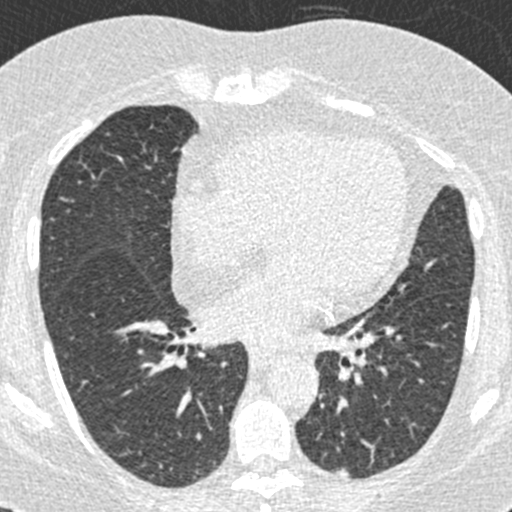
This is axial slice 232 of 423 (slice 1 is the lowest) of a chest CT; the image is 266 mm wide and the slice is 0.75 mm thick. Pulmonary nodule at left=334, top=467, right=350, bottom=477 (box = that reader's outline on this slice), outlined by one of the four readers; longest diameter on this slice 8.6 mm. That reader's ratings, for the whole nodule: texture 3/5 (part-solid); margin 3/5; sphericity 3/5 (ovoid); calcification absent; internal structure soft tissue; subtlety 5/5; malignancy likelihood 3/5. Scale key (1–5): texture non-solid→solid, margin indistinct→circumscribed, sphericity linear→round, subtlety extremely subtle→obvious, malignancy likelihood highly unlikely→highly suspicious of cancer. Box edges are in pixels from the top-left corner of the image.
Scan settings: 120 kVp, B30f reconstruction kernel.